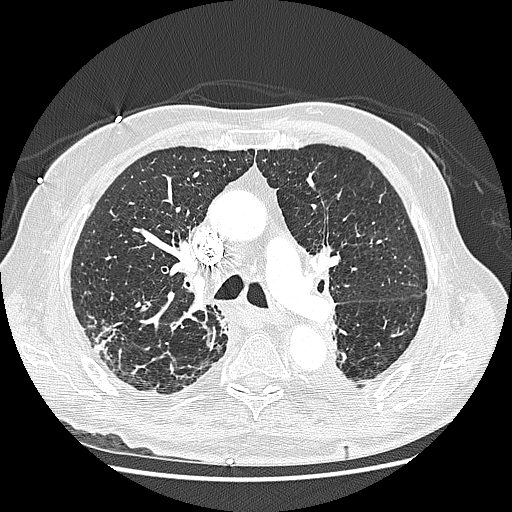
This is axial slice 167 of 242 (slice 1 is the lowest) of a chest CT; the image is 360 mm wide and the slice is 1.25 mm thick. Pulmonary nodule, outlined by three of the four readers, two of them on this slice. Box on this slice left=100, top=325, right=117, bottom=342, the union of the readers' outlines on this slice; median longest diameter on this slice 11.1 mm (readers' outlines 10.0–12.3 mm). Median ratings and the readers' spread, for the whole nodule: texture 5/5 (solid) from all three readers; margin 4/5 at the median of three readers, spread 3/5 to 5/5 (circumscribed); sphericity 4/5 at the median of three readers, spread 3/5 (ovoid) to 4/5; calcification absent from all three readers; internal structure soft tissue from all three readers; median subtlety 5/5 (readers ranged 4–5); malignancy likelihood 5/5 at the median of three readers, spread 4–5. Scale key (1–5): texture non-solid→solid, margin indistinct→circumscribed, sphericity linear→round, subtlety extremely subtle→obvious, malignancy likelihood highly unlikely→highly suspicious of cancer. Box edges are in pixels from the top-left corner of the image.
Scan settings: 120 kVp, LUNG reconstruction kernel.